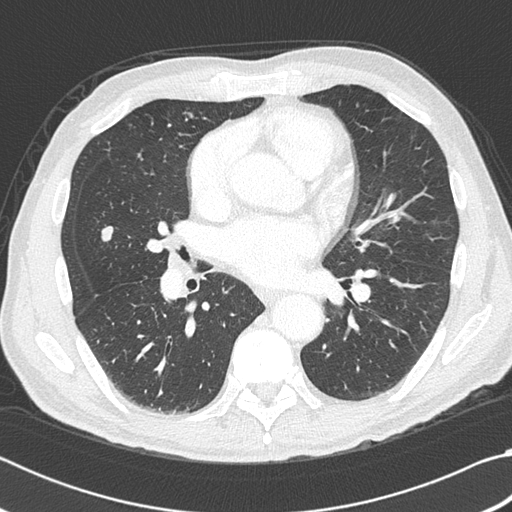
Slice 208/383 of a chest CT, counting up from the lowest; image width 340 mm, slice thickness 1.00 mm. Two pulmonary nodules on this slice, listed from the image's left to its right. (1) Pulmonary nodule, outlined by all four readers. Box on this slice left=101, top=226, right=114, bottom=242, the union of the readers' outlines on this slice; median longest diameter on this slice 11.9 mm (readers' outlines 11.8–12.2 mm). Ratings, median across the readers with their spread, for the whole nodule: texture 5/5 (solid), all four readers agreeing; median margin 5/5 (circumscribed) (readers ranged 4/5 to 5/5 (circumscribed)); median sphericity 3/5 (ovoid) (readers ranged 3/5 (ovoid) to 5/5 (round)); calcification: absent (three), solid calcification (one); internal structure soft tissue from all four readers; subtlety 5/5 at the median of four readers, spread 4–5; median malignancy likelihood 3/5 (readers ranged 1–5). (2) Pulmonary nodule, outlined by all four readers, one of them on this slice. Box on this slice left=187, top=112, right=194, bottom=119, the one reader's outline on this slice; longest diameter on this slice 6.1 mm. The readers' prevailing ratings and who disagreed, for the whole nodule: texture 5/5 (solid), all four readers agreeing; margin 5/5 (circumscribed), all four readers agreeing; sphericity 5/5 (round) by two of four readers; the rest gave 3/5 (ovoid) (one), 4/5 (one); calcification absent by three of four readers, solid calcification (one); internal structure soft tissue from all four readers; subtlety split among the readers: 4/5 (two), 5/5 (two); malignancy likelihood split among the readers: 1/5 (one), 2/5 (one), 3/5 (one), 4/5 (one). Scale key (1–5): texture non-solid→solid, margin indistinct→circumscribed, sphericity linear→round, subtlety extremely subtle→obvious, malignancy likelihood highly unlikely→highly suspicious of cancer. Box edges are in pixels from the top-left corner of the image.
Acquired at 120 kVp and reconstructed with the B45f kernel.